Axial chest CT slice 65 of 148 (counted from the lowest slice); tube voltage 120 kVp, convolution kernel STANDARD; slices 2.50 mm thick, image width 360 mm.
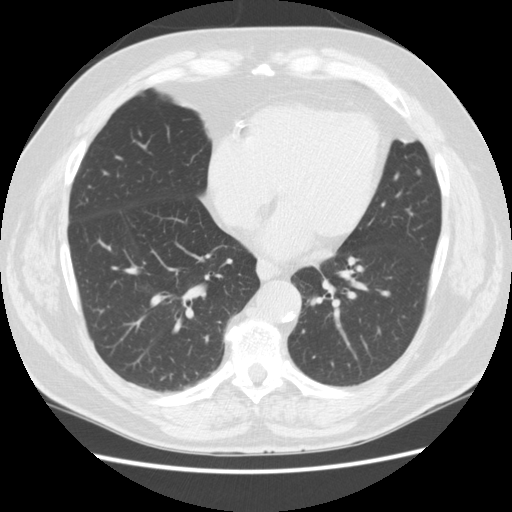
Pulmonary nodule, outlined by two of the four readers. Box on this slice left=416, top=169, right=422, bottom=176, the union of the readers' outlines on this slice; the two outlines give a longest diameter on this slice of 5.4 mm. Ratings across the readers, for the whole nodule: texture from 4/5 to 5/5 (solid) across the two readers; margin from 3/5 to 4/5 across the two readers; sphericity from 3/5 (ovoid) to 5/5 (round) across the two readers; calcification absent from both readers; internal structure soft tissue from both readers; subtlety 2/5, both readers agreeing; malignancy likelihood 2/5 from both readers. Scale key (1–5): texture non-solid→solid, margin indistinct→circumscribed, sphericity linear→round, subtlety extremely subtle→obvious, malignancy likelihood highly unlikely→highly suspicious of cancer. Box edges are in pixels from the top-left corner of the image.